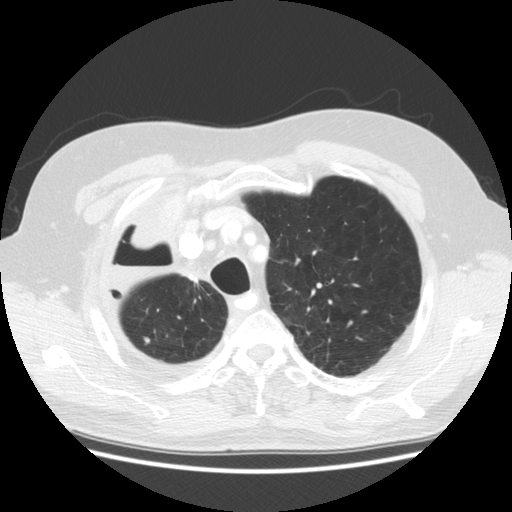
Slice 236/295 of a chest CT, counting up from the lowest; image width 360 mm, slice thickness 2.50 mm. Pulmonary nodule, outlined by all four readers. Box on this slice left=143, top=336, right=151, bottom=345, the union of the readers' outlines on this slice; the four outlines give a longest diameter on this slice between 5.7 and 7.0 mm. The readers' ratings, as ranges where they differ, for the whole nodule: texture 5/5 (solid) from all four readers; margin from 3/5 to 5/5 (circumscribed) across the four readers; sphericity from 3/5 (ovoid) to 5/5 (round) across the four readers; calcification absent, all four readers agreeing; internal structure soft tissue from all four readers; subtlety 2–5/5 (the readers disagree); malignancy likelihood 2–3/5 (the readers disagree). Scale key (1–5): texture non-solid→solid, margin indistinct→circumscribed, sphericity linear→round, subtlety extremely subtle→obvious, malignancy likelihood highly unlikely→highly suspicious of cancer. Box edges are in pixels from the top-left corner of the image.
Tube voltage 120 kVp; convolution kernel STANDARD.